One axial slice (215 of 513, counting up from the lowest) of a chest CT acquired at 120 kVp with the STANDARD kernel; the image is 360 mm wide and the slice is 1.25 mm thick.
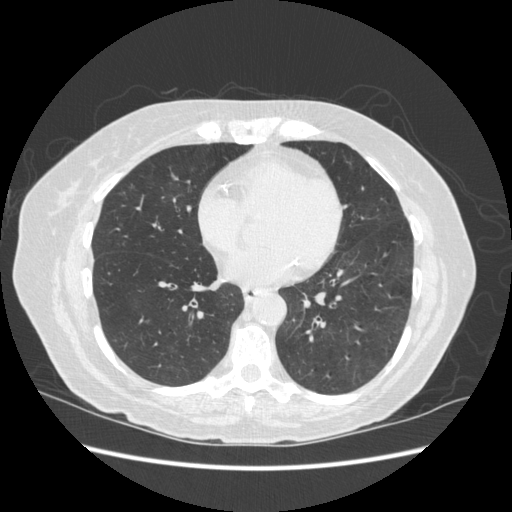
Pulmonary nodule at left=171, top=172, right=179, bottom=180 (box = the union of the readers' outlines on this slice), outlined by three of the four readers; longest diameter on this slice 5.4 mm on average over the three outlines (1.6–7.5 mm). The readers' prevailing ratings and who disagreed, for the whole nodule: most readers (two of three) put texture at 5/5 (solid), others 4/5 (one); margin split among the readers: 3/5 (one), 4/5 (one), 5/5 (circumscribed) (one); sphericity 3/5 (ovoid), all three readers agreeing; calcification absent from all three readers; internal structure soft tissue, all three readers agreeing; subtlety 4/5, all three readers agreeing; malignancy likelihood split among the readers: 1/5 (one), 3/5 (one), 4/5 (one). Scale key (1–5): texture non-solid→solid, margin indistinct→circumscribed, sphericity linear→round, subtlety extremely subtle→obvious, malignancy likelihood highly unlikely→highly suspicious of cancer. Box edges are in pixels from the top-left corner of the image.